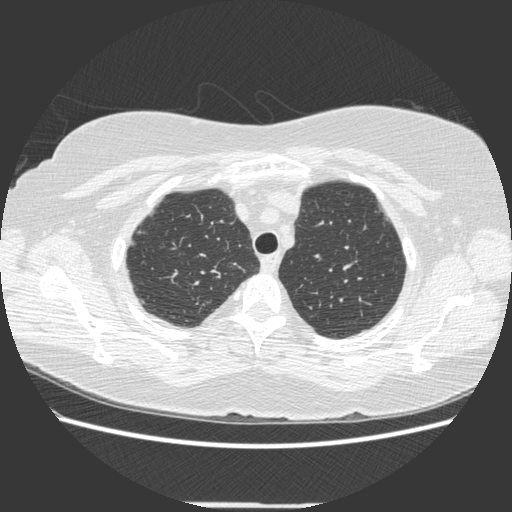
Chest CT, axial plane, 120 kVp, kernel STANDARD. Slice 377/452 from the bottom of the scan; thickness 1.25 mm; image width 360 mm.
Pulmonary nodule, outlined by two of the four readers. Box on this slice left=129, top=240, right=136, bottom=246, the union of the readers' outlines on this slice; median longest diameter on this slice 4.5 mm (readers' outlines 4.0–5.1 mm). Ratings, median across the readers with their spread, for the whole nodule: median texture 4/5 (readers ranged 3/5 (part-solid) to 5/5 (solid)); median margin 4/5 (readers ranged 3/5 to 5/5 (circumscribed)); sphericity 4/5 from both readers; calcification absent from both readers; internal structure soft tissue, both readers agreeing; median subtlety 3/5 (readers ranged 2–4); median malignancy likelihood 2.5/5 (readers ranged 2–3). Scale key (1–5): texture non-solid→solid, margin indistinct→circumscribed, sphericity linear→round, subtlety extremely subtle→obvious, malignancy likelihood highly unlikely→highly suspicious of cancer. Box edges are in pixels from the top-left corner of the image.